Axial chest CT slice 111 of 240 (counted from the lowest slice); tube voltage 120 kVp, convolution kernel BONE; slices 1.25 mm thick, image width 290 mm.
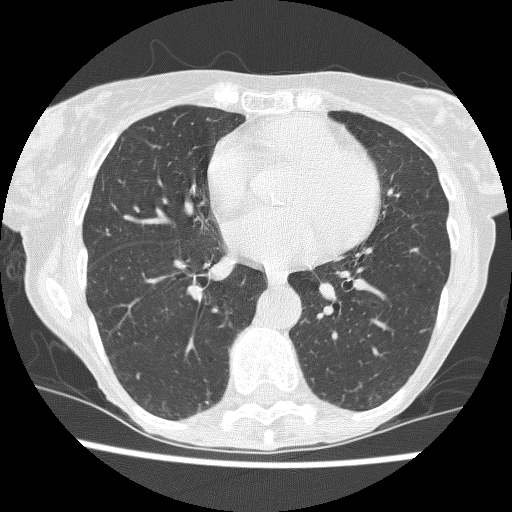
None of the four readers outlined a nodule of 3 mm or more on this slice.